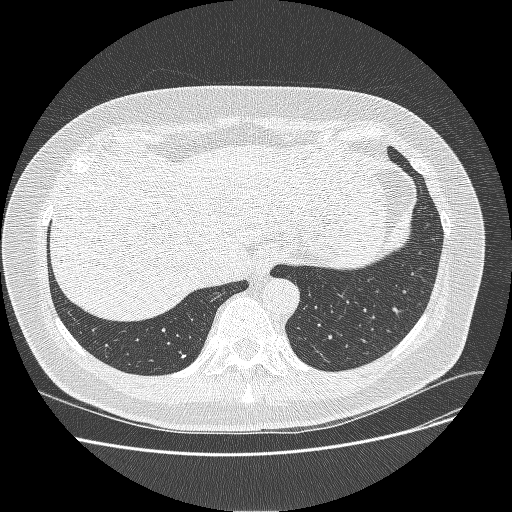
One axial slice (72 of 270, counting up from the lowest) of a chest CT acquired at 120 kVp with the BONE kernel; the image is 360 mm wide and the slice is 1.25 mm thick.
Pulmonary nodule outlined by one of the four readers; box left=181, top=354, right=186, bottom=358 (that reader's outline on this slice); longest diameter on this slice 4.1 mm. That reader's ratings, for the whole nodule: texture 5/5 (solid); margin 5/5 (circumscribed); sphericity 5/5 (round); calcification solid calcification; internal structure soft tissue; subtlety 5/5; malignancy likelihood 1/5. Scale key (1–5): texture non-solid→solid, margin indistinct→circumscribed, sphericity linear→round, subtlety extremely subtle→obvious, malignancy likelihood highly unlikely→highly suspicious of cancer. Box edges are in pixels from the top-left corner of the image.